Chest CT, axial plane, 120 kVp, kernel STANDARD. Slice 56/471 from the bottom of the scan; thickness 1.25 mm; image width 300 mm.
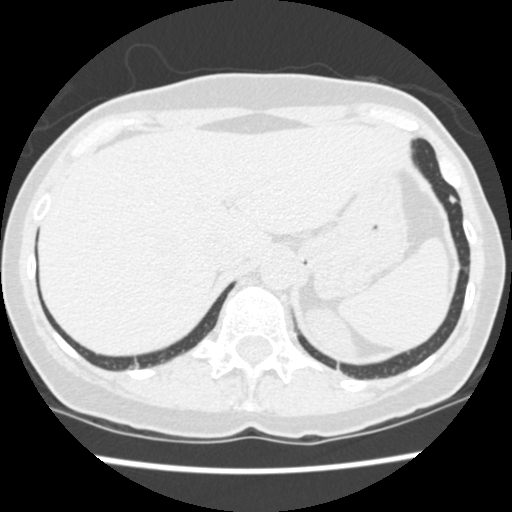
Pulmonary nodule outlined by all four readers; box left=449, top=194, right=457, bottom=204 (the union of the readers' outlines on this slice); median longest diameter on this slice 5.8 mm (readers' outlines 5.4–6.6 mm). Median ratings and the readers' spread, for the whole nodule: texture 5/5 (solid) from all four readers; median margin 4/5 (readers ranged 4/5 to 5/5 (circumscribed)); sphericity 3/5 (ovoid) at the median of four readers, spread 3/5 (ovoid) to 5/5 (round); calcification absent, all four readers agreeing; internal structure soft tissue, all four readers agreeing; subtlety 3/5 at the median of four readers, spread 3–4; malignancy likelihood 3/5 at the median of four readers, spread 2–4. Scale key (1–5): texture non-solid→solid, margin indistinct→circumscribed, sphericity linear→round, subtlety extremely subtle→obvious, malignancy likelihood highly unlikely→highly suspicious of cancer. Box edges are in pixels from the top-left corner of the image.